Axial slice 71 of 133 of a chest CT (slice 1 is the lowest), reconstructed with the LUNG kernel at 120 kVp; 2.50 mm slice thickness and 360 mm image width.
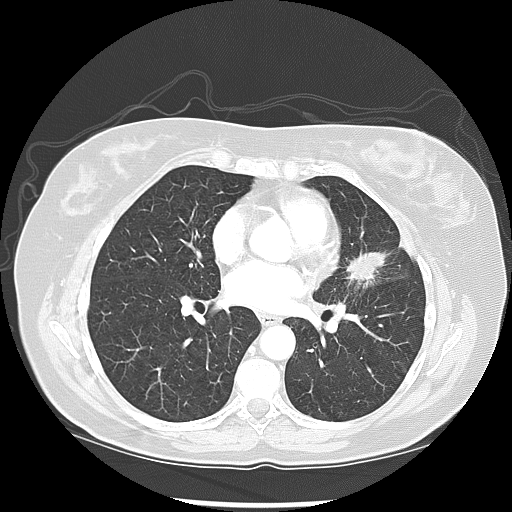
Pulmonary nodule, outlined by three of the four readers. Box on this slice left=344, top=248, right=388, bottom=287, the union of the readers' outlines on this slice; the three outlines give a longest diameter on this slice between 27.1 and 36.1 mm. The readers' ratings, as ranges where they differ, for the whole nodule: texture 5/5 (solid), all three readers agreeing; margin from 3/5 to 4/5 across the three readers; sphericity 3/5 (ovoid), all three readers agreeing; calcification absent from all three readers; internal structure soft tissue from all three readers; subtlety 5/5 from all three readers; malignancy likelihood 5/5 from all three readers. Scale key (1–5): texture non-solid→solid, margin indistinct→circumscribed, sphericity linear→round, subtlety extremely subtle→obvious, malignancy likelihood highly unlikely→highly suspicious of cancer. Box edges are in pixels from the top-left corner of the image.